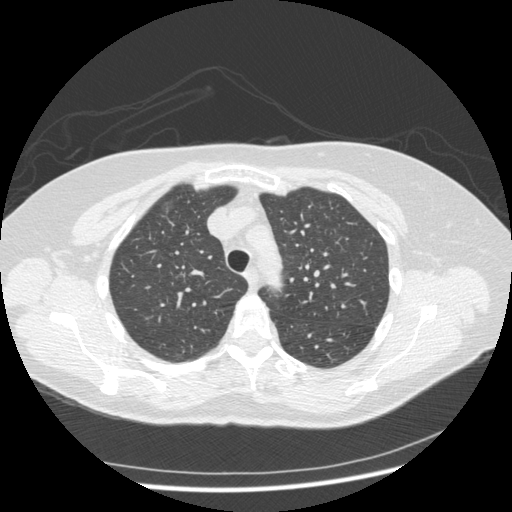
Slice 331/436 of a chest CT, counting up from the lowest; image width 360 mm, slice thickness 1.25 mm. Pulmonary nodule, outlined by all four readers. Box on this slice left=161, top=199, right=175, bottom=213, the union of the readers' outlines on this slice; median longest diameter on this slice 10.4 mm (readers' outlines 9.6–11.5 mm). Ratings, median across the readers with their spread, for the whole nodule: median texture 1/5 (non-solid) (readers ranged 1/5 (non-solid) to 3/5 (part-solid)); margin 2.5/5 at the median of four readers, spread 1/5 (indistinct) to 4/5; sphericity 3.5/5 at the median of four readers, spread 3/5 (ovoid) to 5/5 (round); calcification absent, all four readers agreeing; internal structure soft tissue, all four readers agreeing; subtlety 1.5/5 at the median of four readers, spread 1–3; malignancy likelihood 3/5 at the median of four readers, spread 2–3. Scale key (1–5): texture non-solid→solid, margin indistinct→circumscribed, sphericity linear→round, subtlety extremely subtle→obvious, malignancy likelihood highly unlikely→highly suspicious of cancer. Box edges are in pixels from the top-left corner of the image.
Acquired at 120 kVp and reconstructed with the STANDARD kernel.